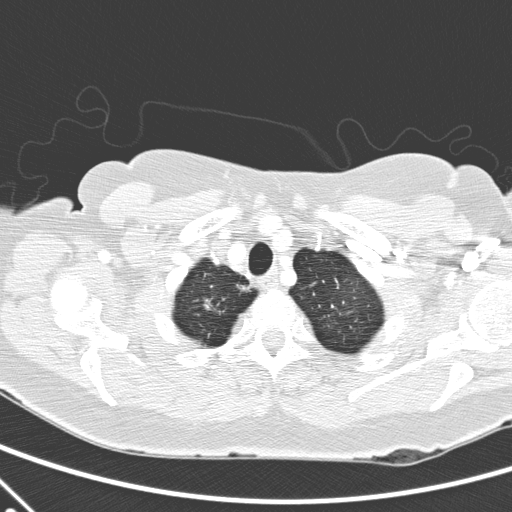
Axial chest CT slice 208 of 248 (counted from the lowest slice); tube voltage 120 kVp, convolution kernel D; slices 2.00 mm thick, image width 324 mm.
Pulmonary nodule outlined by one of the four readers; box left=200, top=298, right=212, bottom=311 (that reader's outline on this slice); longest diameter on this slice 8.8 mm. That reader's ratings, for the whole nodule: texture 3/5 (part-solid); margin 4/5; sphericity 2/5; calcification absent; internal structure soft tissue; subtlety 5/5; malignancy likelihood 4/5. Scale key (1–5): texture non-solid→solid, margin indistinct→circumscribed, sphericity linear→round, subtlety extremely subtle→obvious, malignancy likelihood highly unlikely→highly suspicious of cancer. Box edges are in pixels from the top-left corner of the image.